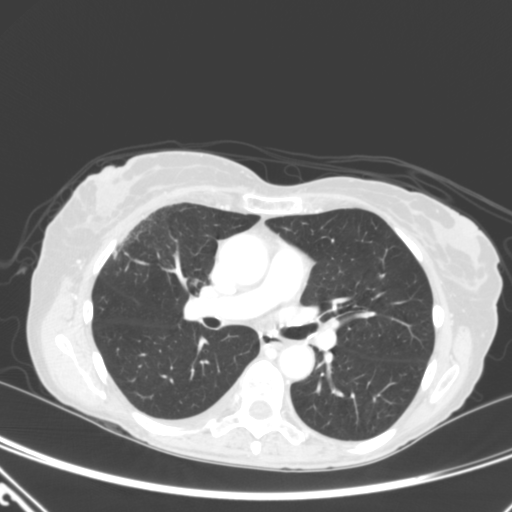
Axial slice 190 of 320 of a chest CT (slice 1 is the lowest), reconstructed with the B kernel at 120 kVp; 2.00 mm slice thickness and 339 mm image width.
Pulmonary nodule, outlined by all four readers, three of them on this slice. Box on this slice left=111, top=249, right=118, bottom=259, the union of the readers' outlines on this slice; the three outlines give a longest diameter on this slice between 5.0 and 6.9 mm. The readers' ratings, as ranges where they differ, for the whole nodule: texture 5/5 (solid) from all four readers; margin from 3/5 to 5/5 (circumscribed) across the four readers; sphericity from 3/5 (ovoid) to 5/5 (round) across the four readers; calcification absent from all four readers; internal structure soft tissue from all four readers; subtlety 5/5, all four readers agreeing; malignancy likelihood from 2/5 to 5/5 across the four readers. Scale key (1–5): texture non-solid→solid, margin indistinct→circumscribed, sphericity linear→round, subtlety extremely subtle→obvious, malignancy likelihood highly unlikely→highly suspicious of cancer. Box edges are in pixels from the top-left corner of the image.